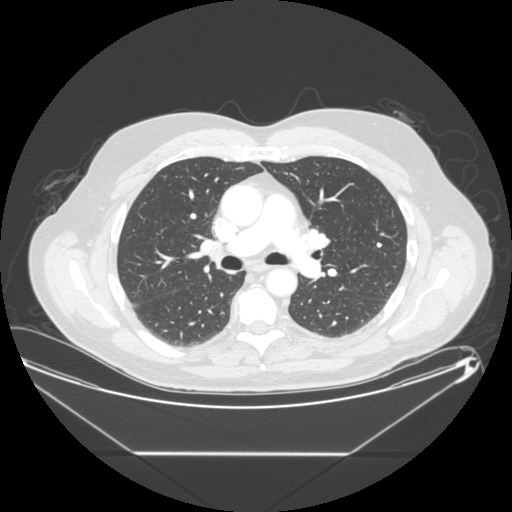
Chest CT, axial plane, 120 kVp, kernel STANDARD. Slice 158/265 from the bottom of the scan; thickness 1.25 mm; image width 452 mm.
Pulmonary nodule, outlined by one of the four readers. Box on this slice left=377, top=243, right=382, bottom=248, that reader's outline on this slice; longest diameter on this slice 5.1 mm. That reader's ratings, for the whole nodule: texture 5/5 (solid); margin 5/5 (circumscribed); sphericity 4/5; calcification solid calcification; internal structure soft tissue; subtlety 5/5; malignancy likelihood 1/5. Scale key (1–5): texture non-solid→solid, margin indistinct→circumscribed, sphericity linear→round, subtlety extremely subtle→obvious, malignancy likelihood highly unlikely→highly suspicious of cancer. Box edges are in pixels from the top-left corner of the image.